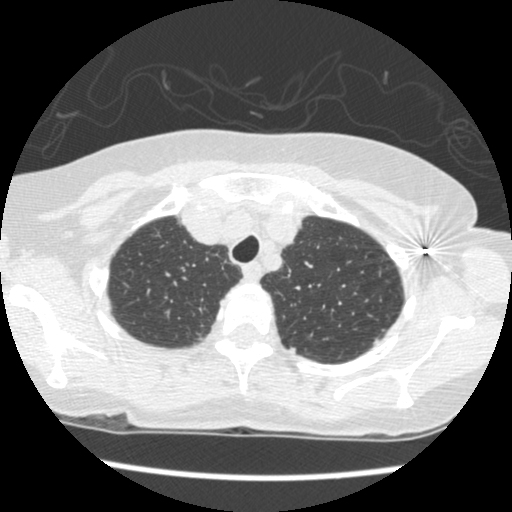
Slice 391/461 of a chest CT, counting up from the lowest; image width 300 mm, slice thickness 1.25 mm. Pulmonary nodule at left=288, top=346, right=296, bottom=354 (box = the union of the readers' outlines on this slice), outlined by all four readers; longest diameter on this slice 3.3–5.5 mm across the four outlines. The readers' ratings, as ranges where they differ, for the whole nodule: texture 5/5 (solid) from all four readers; margin from 4/5 to 5/5 (circumscribed) across the four readers; sphericity from 3/5 (ovoid) to 5/5 (round) across the four readers; calcification absent from all four readers; internal structure soft tissue from all four readers; subtlety rated between 3 and 4 out of 5 by the four readers; malignancy likelihood 1–4/5 (the readers disagree). Scale key (1–5): texture non-solid→solid, margin indistinct→circumscribed, sphericity linear→round, subtlety extremely subtle→obvious, malignancy likelihood highly unlikely→highly suspicious of cancer. Box edges are in pixels from the top-left corner of the image.
Scan settings: 120 kVp, STANDARD reconstruction kernel.